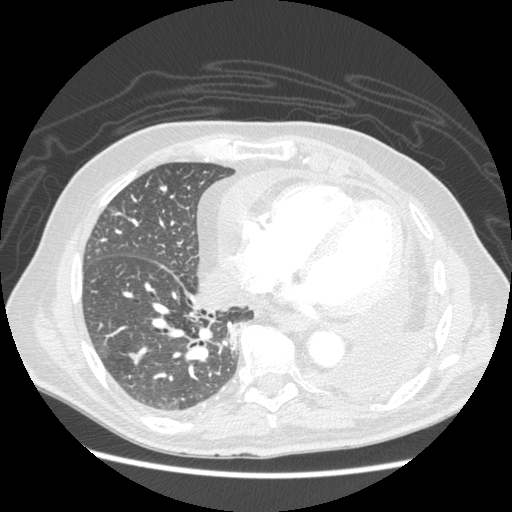
This is axial slice 86 of 214 (slice 1 is the lowest) of a chest CT; the image is 360 mm wide and the slice is 1.25 mm thick. Pulmonary nodule, outlined by two of the four readers. Box on this slice left=128, top=352, right=144, bottom=365, the union of the readers' outlines on this slice; longest diameter on this slice 9.3 mm on average over the two outlines (7.2–11.4 mm). Ratings, by the readers' most common answer with dissent counted, for the whole nodule: texture split among the readers: 4/5 (one), 5/5 (solid) (one); margin 4/5, both readers agreeing; sphericity split among the readers: 4/5 (one), 5/5 (round) (one); calcification absent from both readers; internal structure soft tissue from both readers; subtlety 5/5 from both readers; malignancy likelihood split among the readers: 3/5 (one), 4/5 (one). Scale key (1–5): texture non-solid→solid, margin indistinct→circumscribed, sphericity linear→round, subtlety extremely subtle→obvious, malignancy likelihood highly unlikely→highly suspicious of cancer. Box edges are in pixels from the top-left corner of the image.
Scan settings: 120 kVp, STANDARD reconstruction kernel.